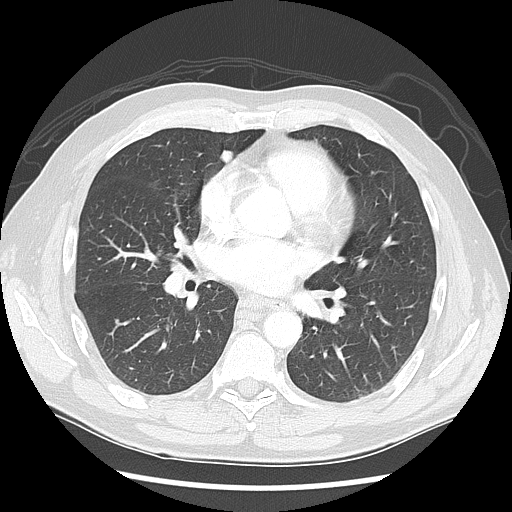
One axial slice (77 of 139, counting up from the lowest) of a chest CT acquired at 120 kVp with the LUNG kernel; the image is 360 mm wide and the slice is 2.50 mm thick.
Pulmonary nodule, outlined by all four readers. Box on this slice left=220, top=149, right=234, bottom=165, the union of the readers' outlines on this slice; longest diameter on this slice 10.5 mm on average over the four outlines (9.8–11.3 mm). Ratings, by the readers' most common answer with dissent counted, for the whole nodule: texture 5/5 (solid), all four readers agreeing; margin split among the readers: 4/5 (two), 5/5 (circumscribed) (two); sphericity split among the readers: 4/5 (two), 5/5 (round) (two); calcification absent by three of four readers, solid calcification (one); internal structure soft tissue, all four readers agreeing; subtlety 5/5 by two of four readers; the rest gave 3/5 (one), 4/5 (one); malignancy likelihood 3/5 by two of four readers; the rest gave 1/5 (one), 2/5 (one). Scale key (1–5): texture non-solid→solid, margin indistinct→circumscribed, sphericity linear→round, subtlety extremely subtle→obvious, malignancy likelihood highly unlikely→highly suspicious of cancer. Box edges are in pixels from the top-left corner of the image.